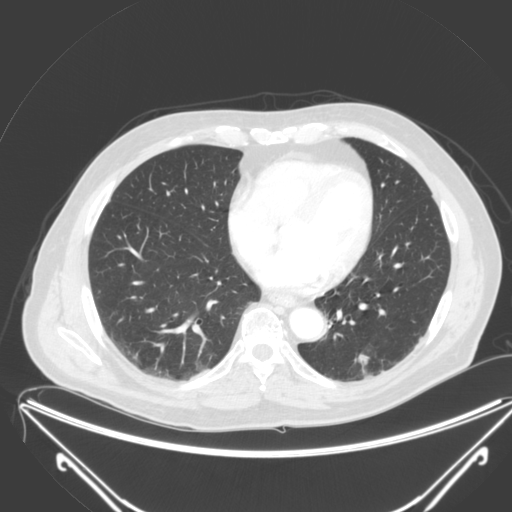
Slice 89/250 of a chest CT, counting up from the lowest; image width 427 mm, slice thickness 2.00 mm. Pulmonary nodule outlined by all four readers; box left=353, top=354, right=370, bottom=376 (the union of the readers' outlines on this slice); longest diameter on this slice 8.3–19.8 mm across the four outlines. Ratings across the readers, for the whole nodule: texture from 4/5 to 5/5 (solid) across the four readers; margin from 2/5 to 4/5 across the four readers; sphericity from 3/5 (ovoid) to 5/5 (round) across the four readers; calcification absent, all four readers agreeing; internal structure soft tissue, all four readers agreeing; subtlety 5/5 from all four readers; malignancy likelihood from 3/5 to 5/5 across the four readers. Scale key (1–5): texture non-solid→solid, margin indistinct→circumscribed, sphericity linear→round, subtlety extremely subtle→obvious, malignancy likelihood highly unlikely→highly suspicious of cancer. Box edges are in pixels from the top-left corner of the image.
Tube voltage 120 kVp; convolution kernel B.